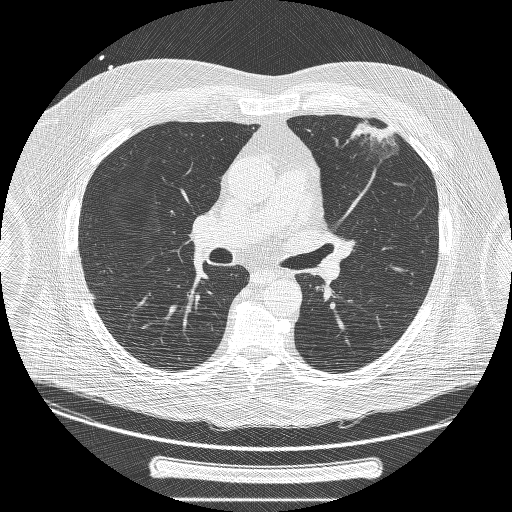
Chest CT, axial plane, 120 kVp, kernel BONE. Slice 131/239 from the bottom of the scan; thickness 1.25 mm; image width 407 mm.
Pulmonary nodule outlined by two of the four readers; box left=350, top=121, right=398, bottom=159 (the union of the readers' outlines on this slice); the two outlines give a longest diameter on this slice between 34.9 and 42.3 mm. Ratings across the readers, for the whole nodule: texture from 3/5 (part-solid) to 5/5 (solid) across the two readers; margin from 1/5 (indistinct) to 3/5 across the two readers; sphericity from 1/5 (linear) to 3/5 (ovoid) across the two readers; calcification absent from both readers; internal structure soft tissue, both readers agreeing; subtlety 5/5 from both readers; malignancy likelihood 5/5, both readers agreeing. Scale key (1–5): texture non-solid→solid, margin indistinct→circumscribed, sphericity linear→round, subtlety extremely subtle→obvious, malignancy likelihood highly unlikely→highly suspicious of cancer. Box edges are in pixels from the top-left corner of the image.